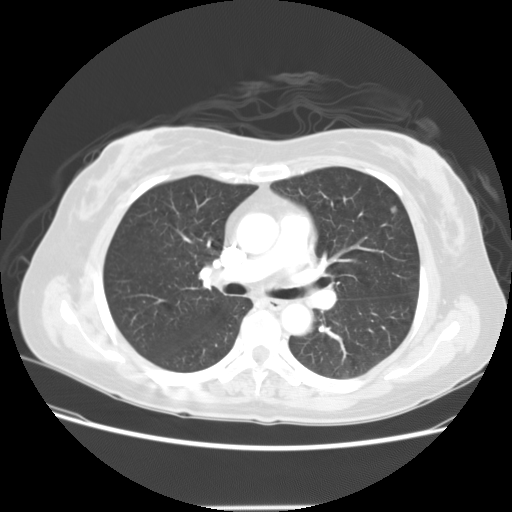
One axial slice (90 of 133, counting up from the lowest) of a chest CT acquired at 120 kVp with the STANDARD kernel; the image is 360 mm wide and the slice is 2.50 mm thick.
Pulmonary nodule at left=390, top=205, right=397, bottom=214 (box = the union of the readers' outlines on this slice), outlined by all four readers; median longest diameter on this slice 6.0 mm (readers' outlines 5.1–6.9 mm). Median ratings and the readers' spread, for the whole nodule: texture 5/5 (solid) from all four readers; median margin 5/5 (circumscribed) (readers ranged 4/5 to 5/5 (circumscribed)); sphericity 4/5 at the median of four readers, spread 3/5 (ovoid) to 5/5 (round); calcification absent, all four readers agreeing; internal structure soft tissue from all four readers; median subtlety 4/5 (readers ranged 2–4); median malignancy likelihood 2.5/5 (readers ranged 2–3). Scale key (1–5): texture non-solid→solid, margin indistinct→circumscribed, sphericity linear→round, subtlety extremely subtle→obvious, malignancy likelihood highly unlikely→highly suspicious of cancer. Box edges are in pixels from the top-left corner of the image.